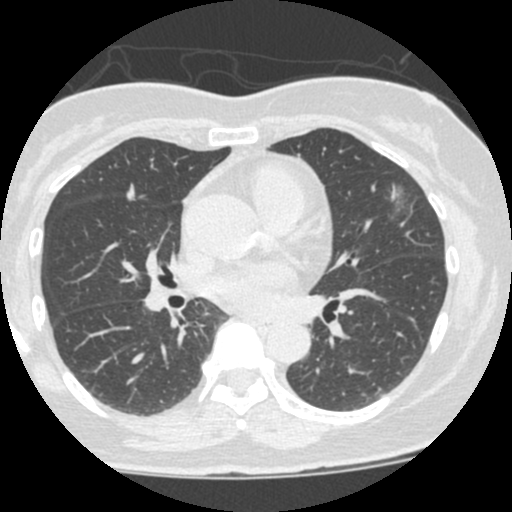
One axial slice (278 of 490, counting up from the lowest) of a chest CT acquired at 120 kVp with the STANDARD kernel; the image is 280 mm wide and the slice is 1.25 mm thick.
Pulmonary nodule outlined by two of the four readers; box left=381, top=181, right=411, bottom=224 (the union of the readers' outlines on this slice); median longest diameter on this slice 22.5 mm (readers' outlines 21.4–23.6 mm). Median ratings and the readers' spread, for the whole nodule: texture 1/5 (non-solid), both readers agreeing; margin 1.5/5 at the median of two readers, spread 1/5 (indistinct) to 2/5; sphericity 3.5/5 at the median of two readers, spread 2/5 to 5/5 (round); calcification absent, both readers agreeing; internal structure soft tissue from both readers; subtlety 3/5 at the median of two readers, spread 1–5; median malignancy likelihood 2.5/5 (readers ranged 2–3). Scale key (1–5): texture non-solid→solid, margin indistinct→circumscribed, sphericity linear→round, subtlety extremely subtle→obvious, malignancy likelihood highly unlikely→highly suspicious of cancer. Box edges are in pixels from the top-left corner of the image.